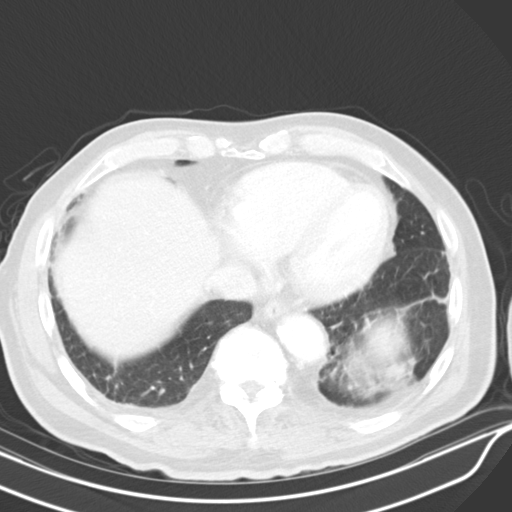
Axial chest CT slice 205 of 319 (counted from the lowest slice); 4.00 mm thick, image width 373 mm. Pulmonary nodule, outlined by all four readers, one of them on this slice. Box on this slice left=388, top=366, right=405, bottom=375, the one reader's outline on this slice; longest diameter on this slice 13.7 mm. Median ratings and the readers' spread, for the whole nodule: median texture 5/5 (solid) (readers ranged 3/5 (part-solid) to 5/5 (solid)); median margin 2.5/5 (readers ranged 2/5 to 4/5); sphericity 3/5 (ovoid) at the median of four readers, spread 2/5 to 4/5; calcification absent, all four readers agreeing; internal structure soft tissue, all four readers agreeing; median subtlety 4.5/5 (readers ranged 4–5); median malignancy likelihood 3.5/5 (readers ranged 3–4). Scale key (1–5): texture non-solid→solid, margin indistinct→circumscribed, sphericity linear→round, subtlety extremely subtle→obvious, malignancy likelihood highly unlikely→highly suspicious of cancer. Box edges are in pixels from the top-left corner of the image.
Scan settings: 130 kVp, B30s reconstruction kernel.